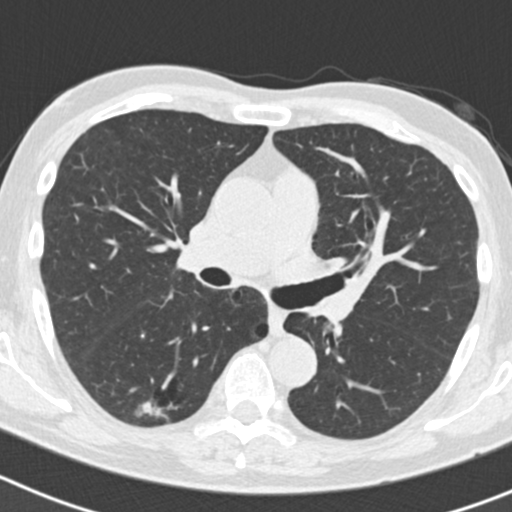
Axial slice 113 of 186 of a chest CT (slice 1 is the lowest), reconstructed with the B30f kernel at 120 kVp; 2.00 mm slice thickness and 300 mm image width.
Pulmonary nodule outlined by three of the four readers; box left=133, top=398, right=165, bottom=420 (the union of the readers' outlines on this slice); the three outlines give a longest diameter on this slice between 17.9 and 19.3 mm. Ratings across the readers, for the whole nodule: texture from 4/5 to 5/5 (solid) across the three readers; margin from 3/5 to 4/5 across the three readers; sphericity from 2/5 to 4/5 across the three readers; calcification absent from all three readers; internal structure soft tissue from all three readers; subtlety rated between 4 and 5 out of 5 by the three readers; malignancy likelihood from 3/5 to 5/5 across the three readers. Scale key (1–5): texture non-solid→solid, margin indistinct→circumscribed, sphericity linear→round, subtlety extremely subtle→obvious, malignancy likelihood highly unlikely→highly suspicious of cancer. Box edges are in pixels from the top-left corner of the image.